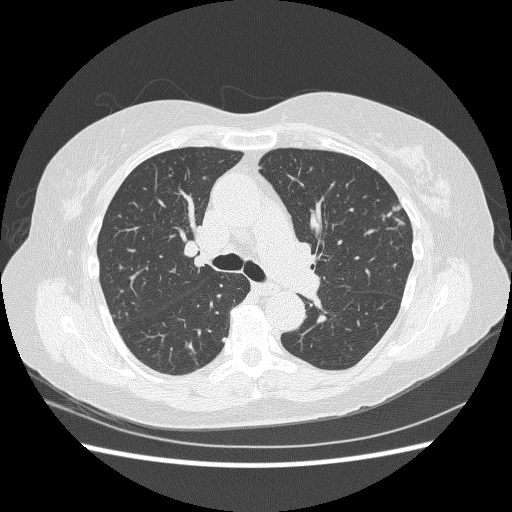
Chest CT, axial plane, 120 kVp, kernel BONE. Slice 158/240 from the bottom of the scan; thickness 1.25 mm; image width 360 mm.
Pulmonary nodule at left=222, top=337, right=227, bottom=344 (box = the union of the readers' outlines on this slice), outlined by two of the four readers; longest diameter on this slice 4.9 mm on average over the two outlines (4.7–5.1 mm). The readers' prevailing ratings and who disagreed, for the whole nodule: texture split among the readers: 4/5 (one), 5/5 (solid) (one); margin 4/5 from both readers; sphericity split among the readers: 4/5 (one), 5/5 (round) (one); calcification absent from both readers; internal structure soft tissue, both readers agreeing; subtlety split among the readers: 2/5 (one), 3/5 (one); malignancy likelihood 3/5, both readers agreeing. Scale key (1–5): texture non-solid→solid, margin indistinct→circumscribed, sphericity linear→round, subtlety extremely subtle→obvious, malignancy likelihood highly unlikely→highly suspicious of cancer. Box edges are in pixels from the top-left corner of the image.